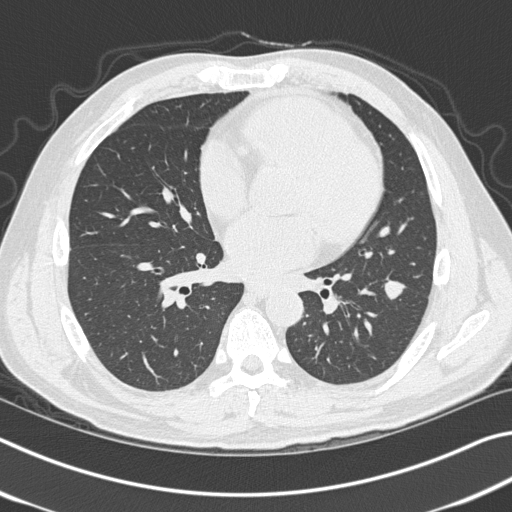
Axial slice 168 of 327 of a chest CT (slice 1 is the lowest), reconstructed with the B45f kernel at 120 kVp; 1.00 mm slice thickness and 340 mm image width.
Pulmonary nodule at left=382, top=277, right=408, bottom=301 (box = the union of the readers' outlines on this slice), outlined by all four readers; the four outlines give a longest diameter on this slice between 14.9 and 18.1 mm. The readers' ratings, as ranges where they differ, for the whole nodule: texture 5/5 (solid) from all four readers; margin from 4/5 to 5/5 (circumscribed) across the four readers; sphericity from 3/5 (ovoid) to 5/5 (round) across the four readers; calcification absent, all four readers agreeing; internal structure soft tissue, all four readers agreeing; subtlety 4–5/5 (the readers disagree); malignancy likelihood rated between 3 and 5 out of 5 by the four readers. Scale key (1–5): texture non-solid→solid, margin indistinct→circumscribed, sphericity linear→round, subtlety extremely subtle→obvious, malignancy likelihood highly unlikely→highly suspicious of cancer. Box edges are in pixels from the top-left corner of the image.